Axial chest CT slice 116 of 481 (counted from the lowest slice); tube voltage 120 kVp, convolution kernel STANDARD; slices 1.25 mm thick, image width 340 mm.
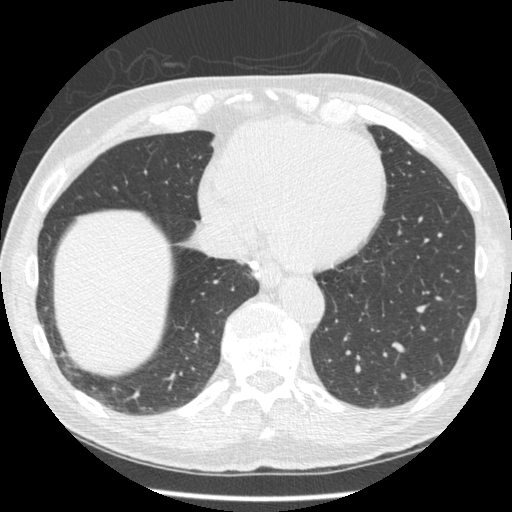
Pulmonary nodule outlined by one of the four readers; box left=60, top=351, right=65, bottom=358 (that reader's outline on this slice); longest diameter on this slice 5.1 mm. Ratings by that reader, for the whole nodule: texture 4/5; margin 2/5; sphericity 2/5; calcification absent; internal structure soft tissue; subtlety 1/5; malignancy likelihood 1/5. Scale key (1–5): texture non-solid→solid, margin indistinct→circumscribed, sphericity linear→round, subtlety extremely subtle→obvious, malignancy likelihood highly unlikely→highly suspicious of cancer. Box edges are in pixels from the top-left corner of the image.